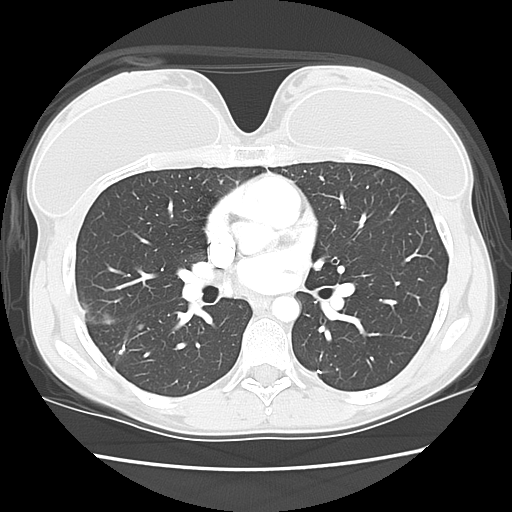
One axial slice (75 of 129, counting up from the lowest) of a chest CT acquired at 120 kVp with the LUNG kernel; the image is 320 mm wide and the slice is 2.50 mm thick.
Pulmonary nodule, outlined by all four readers. Box on this slice left=137, top=323, right=144, bottom=331, the union of the readers' outlines on this slice; longest diameter on this slice 4.0–5.0 mm across the four outlines. Ratings across the readers, for the whole nodule: texture 5/5 (solid) from all four readers; margin from 4/5 to 5/5 (circumscribed) across the four readers; sphericity from 3/5 (ovoid) to 5/5 (round) across the four readers; calcification: solid calcification (two), laminated calcification (one), absent (one); internal structure soft tissue, all four readers agreeing; subtlety rated between 4 and 5 out of 5 by the four readers; malignancy likelihood 1–3/5 (the readers disagree). Scale key (1–5): texture non-solid→solid, margin indistinct→circumscribed, sphericity linear→round, subtlety extremely subtle→obvious, malignancy likelihood highly unlikely→highly suspicious of cancer. Box edges are in pixels from the top-left corner of the image.